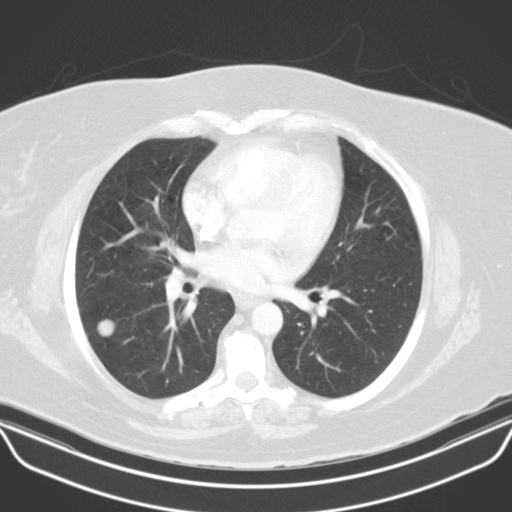
Chest CT, axial plane, 130 kVp, kernel B31s. Slice 70/121 from the bottom of the scan; thickness 3.00 mm; image width 392 mm.
Pulmonary nodule at left=96, top=318, right=116, bottom=337 (box = the union of the readers' outlines on this slice), outlined by all four readers; longest diameter on this slice 15.0 mm on average over the four outlines (13.8–15.8 mm). Ratings, by the readers' most common answer with dissent counted, for the whole nodule: texture 5/5 (solid) from all four readers; margin 5/5 (circumscribed) by three of four readers; the rest gave 4/5 (one); sphericity 5/5 (round) from all four readers; calcification absent from all four readers; internal structure soft tissue, all four readers agreeing; subtlety 5/5 from all four readers; malignancy likelihood split among the readers: 3/5 (two), 4/5 (two). Scale key (1–5): texture non-solid→solid, margin indistinct→circumscribed, sphericity linear→round, subtlety extremely subtle→obvious, malignancy likelihood highly unlikely→highly suspicious of cancer. Box edges are in pixels from the top-left corner of the image.